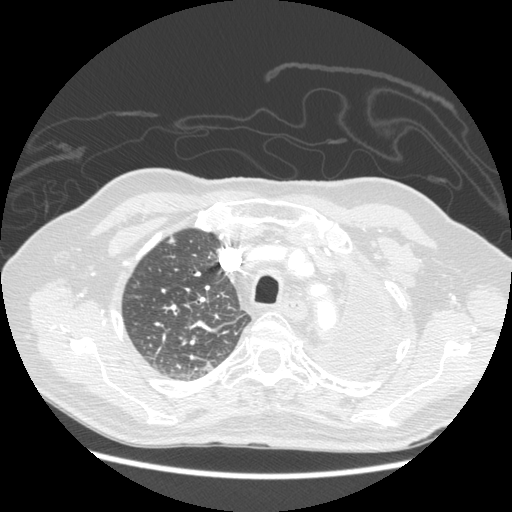
Axial slice 173 of 214 of a chest CT (slice 1 is the lowest), reconstructed with the STANDARD kernel at 120 kVp; 1.25 mm slice thickness and 360 mm image width.
Pulmonary nodule, outlined by two of the four readers. Box on this slice left=167, top=236, right=176, bottom=244, the union of the readers' outlines on this slice; the two outlines give a longest diameter on this slice between 6.0 and 6.7 mm. Ratings across the readers, for the whole nodule: texture 5/5 (solid), both readers agreeing; margin from 3/5 to 5/5 (circumscribed) across the two readers; sphericity from 3/5 (ovoid) to 4/5 across the two readers; calcification absent, both readers agreeing; internal structure soft tissue from both readers; subtlety 3–5/5 (the readers disagree); malignancy likelihood rated between 1 and 3 out of 5 by the two readers. Scale key (1–5): texture non-solid→solid, margin indistinct→circumscribed, sphericity linear→round, subtlety extremely subtle→obvious, malignancy likelihood highly unlikely→highly suspicious of cancer. Box edges are in pixels from the top-left corner of the image.